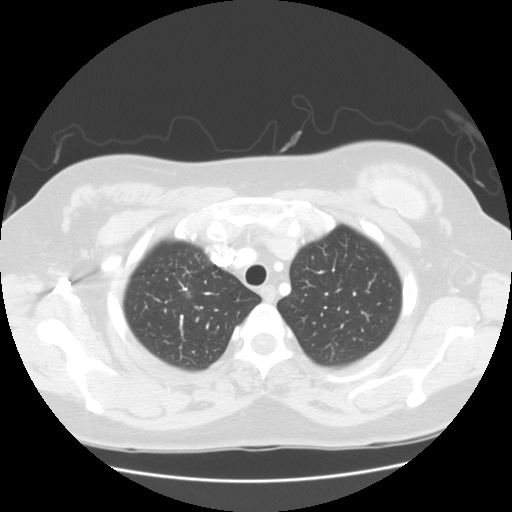
Chest CT, axial plane, 120 kVp, kernel STANDARD. Slice 120/139 from the bottom of the scan; thickness 2.50 mm; image width 360 mm.
Pulmonary nodule at left=185, top=292, right=191, bottom=299 (box = the one reader's outline on this slice), outlined by all four readers, one of them on this slice; longest diameter on this slice 5.1 mm. Ratings across the readers, for the whole nodule: texture from 3/5 (part-solid) to 5/5 (solid) across the four readers; margin from 3/5 to 5/5 (circumscribed) across the four readers; sphericity from 3/5 (ovoid) to 5/5 (round) across the four readers; calcification absent from all four readers; internal structure soft tissue, all four readers agreeing; subtlety from 4/5 to 5/5 across the four readers; malignancy likelihood 3–5/5 (the readers disagree). Scale key (1–5): texture non-solid→solid, margin indistinct→circumscribed, sphericity linear→round, subtlety extremely subtle→obvious, malignancy likelihood highly unlikely→highly suspicious of cancer. Box edges are in pixels from the top-left corner of the image.